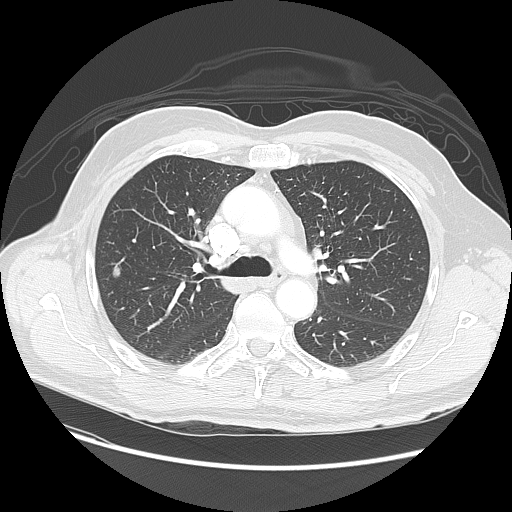
One axial slice (82 of 135, counting up from the lowest) of a chest CT acquired at 120 kVp with the LUNG kernel; the image is 400 mm wide and the slice is 2.50 mm thick.
Pulmonary nodule outlined by all four readers; box left=112, top=265, right=122, bottom=278 (the union of the readers' outlines on this slice); longest diameter on this slice 7.4–10.9 mm across the four outlines. Ratings across the readers, for the whole nodule: texture 5/5 (solid), all four readers agreeing; margin from 4/5 to 5/5 (circumscribed) across the four readers; sphericity from 3/5 (ovoid) to 4/5 across the four readers; calcification absent, all four readers agreeing; internal structure soft tissue from all four readers; subtlety from 4/5 to 5/5 across the four readers; malignancy likelihood from 2/5 to 4/5 across the four readers. Scale key (1–5): texture non-solid→solid, margin indistinct→circumscribed, sphericity linear→round, subtlety extremely subtle→obvious, malignancy likelihood highly unlikely→highly suspicious of cancer. Box edges are in pixels from the top-left corner of the image.